Axial slice 116 of 280 of a chest CT (slice 1 is the lowest), reconstructed with the D kernel at 120 kVp; 1.00 mm slice thickness and 289 mm image width.
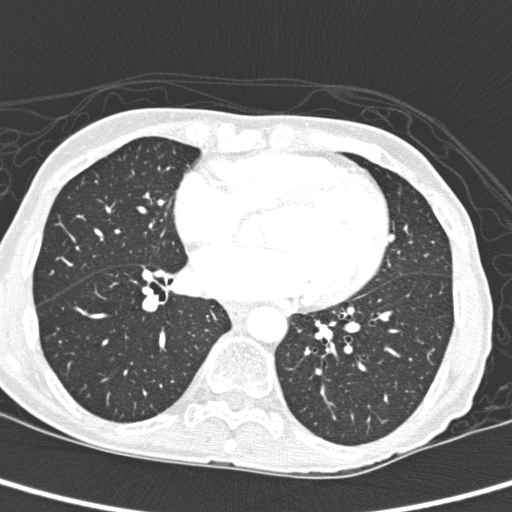
The readers outlined no nodule of 3 mm or more on this slice.